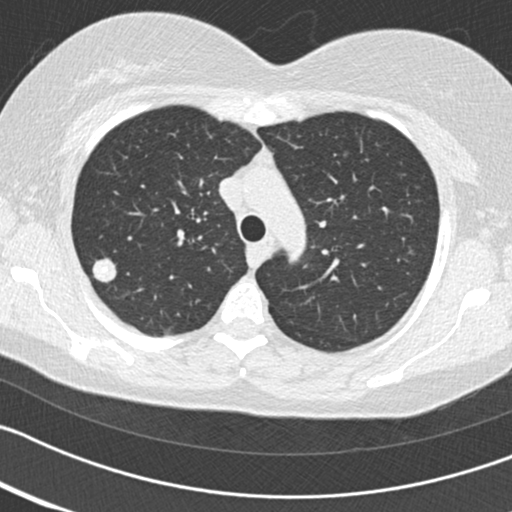
Chest CT, axial plane, 120 kVp, kernel B30f. Slice 121/161 from the bottom of the scan; thickness 2.00 mm; image width 300 mm.
Pulmonary nodule outlined by all four readers; box left=91, top=258, right=117, bottom=284 (the union of the readers' outlines on this slice); longest diameter on this slice 15.8 mm on average over the four outlines (14.1–17.4 mm). Ratings, by the readers' most common answer with dissent counted, for the whole nodule: texture 5/5 (solid) by three of four readers; the rest gave 4/5 (one); most readers (three of four) put margin at 5/5 (circumscribed), others 4/5 (one); sphericity 5/5 (round), all four readers agreeing; calcification split among the readers: central calcification (two), absent (two); internal structure soft tissue, all four readers agreeing; subtlety 5/5 from all four readers; malignancy likelihood split among the readers: 1/5 (two), 3/5 (two). Scale key (1–5): texture non-solid→solid, margin indistinct→circumscribed, sphericity linear→round, subtlety extremely subtle→obvious, malignancy likelihood highly unlikely→highly suspicious of cancer. Box edges are in pixels from the top-left corner of the image.